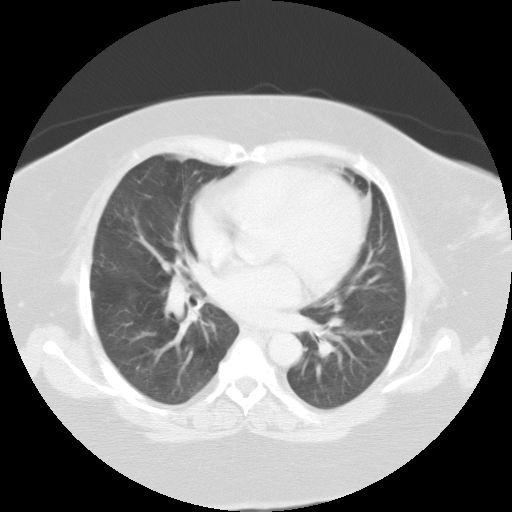
Chest CT, axial plane, 135 kVp, kernel FC01. Slice 62/102 from the bottom of the scan; thickness 3.00 mm; image width 414 mm.
Pulmonary nodule, outlined by one of the four readers. Box on this slice left=91, top=291, right=95, bottom=297, that reader's outline on this slice; longest diameter on this slice 5.8 mm. That reader's ratings, for the whole nodule: texture 1/5 (non-solid); margin 2/5; sphericity 4/5; calcification absent; internal structure soft tissue; subtlety 1/5; malignancy likelihood 2/5. Scale key (1–5): texture non-solid→solid, margin indistinct→circumscribed, sphericity linear→round, subtlety extremely subtle→obvious, malignancy likelihood highly unlikely→highly suspicious of cancer. Box edges are in pixels from the top-left corner of the image.